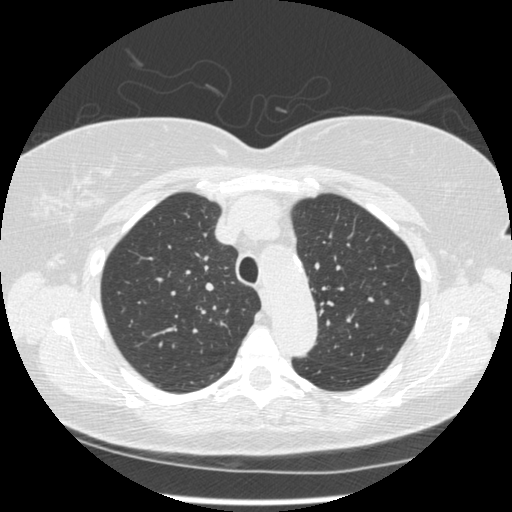
Axial chest CT slice 363 of 490 (counted from the lowest slice); tube voltage 120 kVp, convolution kernel STANDARD; slices 1.25 mm thick, image width 330 mm.
Pulmonary nodule outlined by two of the four readers; box left=384, top=299, right=390, bottom=305 (the union of the readers' outlines on this slice); the two outlines give a longest diameter on this slice between 4.3 and 4.6 mm. The readers' ratings, as ranges where they differ, for the whole nodule: texture 5/5 (solid) from both readers; margin from 3/5 to 5/5 (circumscribed) across the two readers; sphericity from 4/5 to 5/5 (round) across the two readers; calcification absent, both readers agreeing; internal structure soft tissue from both readers; subtlety 3–5/5 (the readers disagree); malignancy likelihood 3/5 from both readers. Scale key (1–5): texture non-solid→solid, margin indistinct→circumscribed, sphericity linear→round, subtlety extremely subtle→obvious, malignancy likelihood highly unlikely→highly suspicious of cancer. Box edges are in pixels from the top-left corner of the image.